Chest CT, axial plane, 120 kVp, kernel STANDARD. Slice 369/445 from the bottom of the scan; thickness 1.25 mm; image width 330 mm.
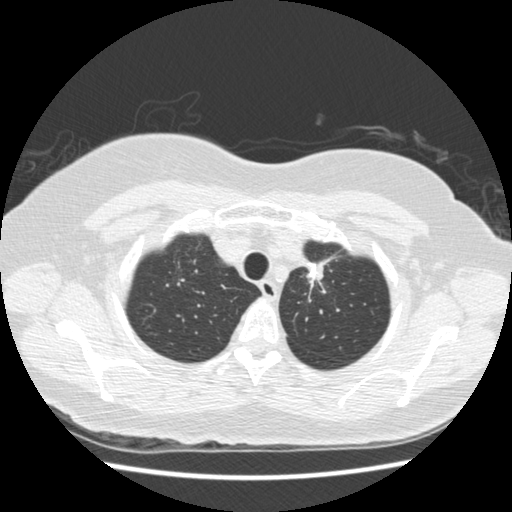
Pulmonary nodule outlined by one of the four readers; box left=306, top=261, right=323, bottom=286 (that reader's outline on this slice); longest diameter on this slice 16.6 mm. That reader's ratings, for the whole nodule: texture 5/5 (solid); margin 2/5; sphericity 2/5; calcification absent; internal structure soft tissue; subtlety 5/5; malignancy likelihood 4/5. Scale key (1–5): texture non-solid→solid, margin indistinct→circumscribed, sphericity linear→round, subtlety extremely subtle→obvious, malignancy likelihood highly unlikely→highly suspicious of cancer. Box edges are in pixels from the top-left corner of the image.